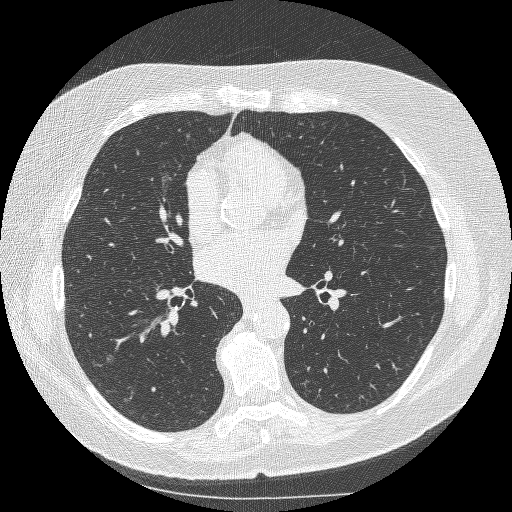
One axial slice (144 of 253, counting up from the lowest) of a chest CT acquired at 120 kVp with the BONE kernel; the image is 320 mm wide and the slice is 1.25 mm thick.
Pulmonary nodule at left=105, top=352, right=116, bottom=365 (box = the union of the readers' outlines on this slice), outlined by three of the four readers; longest diameter on this slice 5.0–7.3 mm across the three outlines. The readers' ratings, as ranges where they differ, for the whole nodule: texture 1/5 (non-solid) from all three readers; margin from 1/5 (indistinct) to 2/5 across the three readers; sphericity from 3/5 (ovoid) to 5/5 (round) across the three readers; calcification absent, all three readers agreeing; internal structure soft tissue, all three readers agreeing; subtlety 1–3/5 (the readers disagree); malignancy likelihood from 3/5 to 4/5 across the three readers. Scale key (1–5): texture non-solid→solid, margin indistinct→circumscribed, sphericity linear→round, subtlety extremely subtle→obvious, malignancy likelihood highly unlikely→highly suspicious of cancer. Box edges are in pixels from the top-left corner of the image.